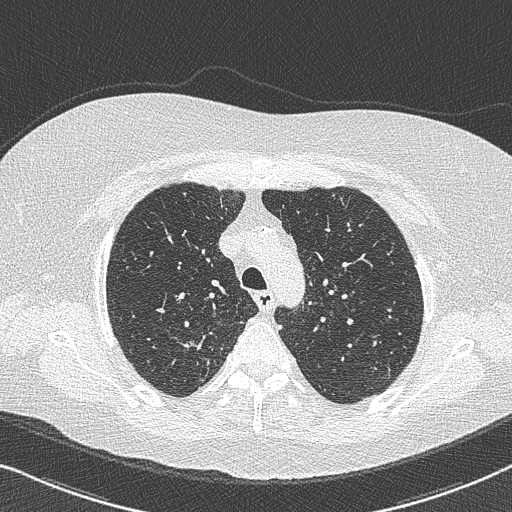
Slice 565/733 of a chest CT, counting up from the lowest; image width 326 mm, slice thickness 0.60 mm. Pulmonary nodule at left=180, top=341, right=193, bottom=347 (box = the one reader's outline on this slice), outlined by all four readers, one of them on this slice; longest diameter on this slice 8.4 mm. Ratings, by the readers' most common answer with dissent counted, for the whole nodule: texture 5/5 (solid) by three of four readers; the rest gave 4/5 (one); margin 3/5 by two of four readers; the rest gave 1/5 (indistinct) (one), 4/5 (one); sphericity 3/5 (ovoid) by two of four readers; the rest gave 2/5 (one), 5/5 (round) (one); calcification absent from all four readers; internal structure soft tissue from all four readers; subtlety 5/5 by three of four readers; the rest gave 4/5 (one); most readers (three of four) put malignancy likelihood at 4/5, others 5/5 (one). Scale key (1–5): texture non-solid→solid, margin indistinct→circumscribed, sphericity linear→round, subtlety extremely subtle→obvious, malignancy likelihood highly unlikely→highly suspicious of cancer. Box edges are in pixels from the top-left corner of the image.
Scan settings: 120 kVp, B50f reconstruction kernel.